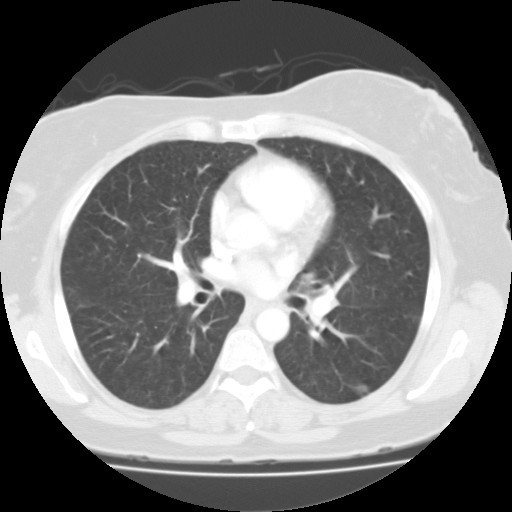
Slice 68/113 of a chest CT, counting up from the lowest; image width 357 mm, slice thickness 3.00 mm. Pulmonary nodule at left=351, top=384, right=370, bottom=396 (box = the union of the readers' outlines on this slice), outlined by all four readers, three of them on this slice; longest diameter on this slice 10.6 mm on average over the three outlines (9.1–13.3 mm). The readers' prevailing ratings and who disagreed, for the whole nodule: texture 5/5 (solid) by three of four readers; the rest gave 4/5 (one); margin 4/5 by three of four readers; the rest gave 3/5 (one); sphericity 4/5 by three of four readers; the rest gave 3/5 (ovoid) (one); calcification absent by three of four readers, central calcification (one); internal structure soft tissue, all four readers agreeing; most readers (three of four) put subtlety at 5/5, others 3/5 (one); most readers (three of four) put malignancy likelihood at 3/5, others 1/5 (one). Scale key (1–5): texture non-solid→solid, margin indistinct→circumscribed, sphericity linear→round, subtlety extremely subtle→obvious, malignancy likelihood highly unlikely→highly suspicious of cancer. Box edges are in pixels from the top-left corner of the image.
Scan settings: 135 kVp, FC01 reconstruction kernel.